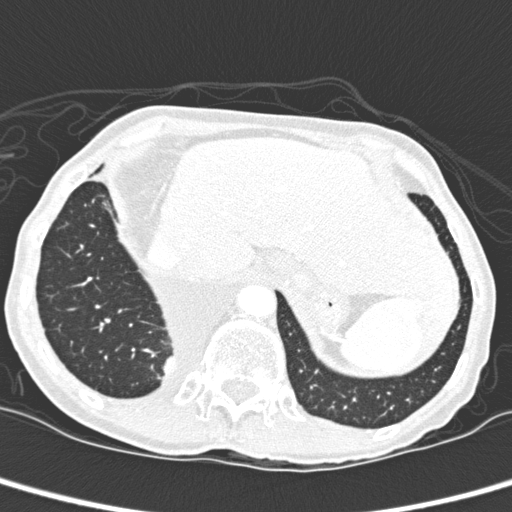
This is axial slice 38 of 280 (slice 1 is the lowest) of a chest CT; the image is 289 mm wide and the slice is 1.00 mm thick. Pulmonary nodule, outlined by two of the four readers. Box on this slice left=163, top=355, right=173, bottom=374, the union of the readers' outlines on this slice; median longest diameter on this slice 10.5 mm (readers' outlines 9.3–11.6 mm). Ratings, median across the readers with their spread, for the whole nodule: texture 5/5 (solid) from both readers; margin 4/5 from both readers; sphericity 3/5 (ovoid), both readers agreeing; calcification absent, both readers agreeing; internal structure soft tissue from both readers; subtlety 5/5, both readers agreeing; median malignancy likelihood 2.5/5 (readers ranged 2–3). Scale key (1–5): texture non-solid→solid, margin indistinct→circumscribed, sphericity linear→round, subtlety extremely subtle→obvious, malignancy likelihood highly unlikely→highly suspicious of cancer. Box edges are in pixels from the top-left corner of the image.
Tube voltage 120 kVp; convolution kernel D.